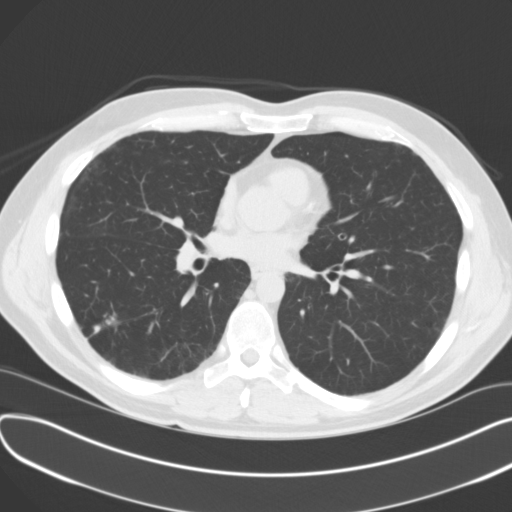
Chest CT, axial plane, 120 kVp, kernel B31f. Slice 70/131 from the bottom of the scan; thickness 3.00 mm; image width 369 mm.
Pulmonary nodule outlined by all four readers; box left=91, top=310, right=121, bottom=335 (the union of the readers' outlines on this slice); longest diameter on this slice 17.6 mm on average over the four outlines (5.8–23.0 mm). Ratings, by the readers' most common answer with dissent counted, for the whole nodule: texture 5/5 (solid), all four readers agreeing; margin 2/5 by two of four readers; the rest gave 4/5 (one), 5/5 (circumscribed) (one); most readers (three of four) put sphericity at 3/5 (ovoid), others 5/5 (round) (one); calcification absent from all four readers; internal structure soft tissue, all four readers agreeing; subtlety 5/5 by three of four readers; the rest gave 4/5 (one); most readers (three of four) put malignancy likelihood at 3/5, others 5/5 (one). Scale key (1–5): texture non-solid→solid, margin indistinct→circumscribed, sphericity linear→round, subtlety extremely subtle→obvious, malignancy likelihood highly unlikely→highly suspicious of cancer. Box edges are in pixels from the top-left corner of the image.